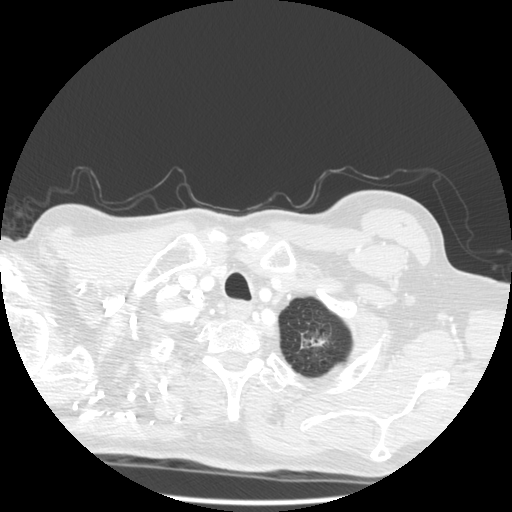
One axial slice (480 of 501, counting up from the lowest) of a chest CT acquired at 140 kVp with the STANDARD kernel; the image is 360 mm wide and the slice is 1.25 mm thick.
Pulmonary nodule at left=303, top=339, right=325, bottom=346 (box = the union of the readers' outlines on this slice), outlined by three of the four readers, two of them on this slice; longest diameter on this slice 11.5 mm on average over the two outlines (10.1–13.0 mm). The readers' prevailing ratings and who disagreed, for the whole nodule: texture 5/5 (solid) by two of three readers; the rest gave 4/5 (one); margin split among the readers: 1/5 (indistinct) (one), 3/5 (one), 5/5 (circumscribed) (one); sphericity split among the readers: 2/5 (one), 3/5 (ovoid) (one), 5/5 (round) (one); calcification absent from all three readers; internal structure soft tissue, all three readers agreeing; subtlety 5/5 from all three readers; malignancy likelihood 5/5 by two of three readers; the rest gave 4/5 (one). Scale key (1–5): texture non-solid→solid, margin indistinct→circumscribed, sphericity linear→round, subtlety extremely subtle→obvious, malignancy likelihood highly unlikely→highly suspicious of cancer. Box edges are in pixels from the top-left corner of the image.